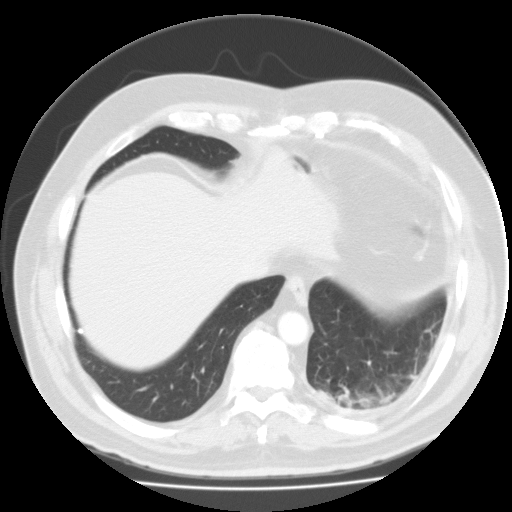
Axial chest CT slice 42 of 111 (counted from the lowest slice); 3.00 mm thick, image width 394 mm. Pulmonary nodule at left=78, top=329, right=83, bottom=334 (box = the union of the readers' outlines on this slice), outlined by two of the four readers; median longest diameter on this slice 4.3 mm (readers' outlines 4.1–4.5 mm). Ratings, median across the readers with their spread, for the whole nodule: texture 5/5 (solid), both readers agreeing; margin 5/5 (circumscribed), both readers agreeing; sphericity 5/5 (round) from both readers; calcification solid calcification from both readers; internal structure soft tissue from both readers; median subtlety 3/5 (readers ranged 2–4); malignancy likelihood 1/5, both readers agreeing. Scale key (1–5): texture non-solid→solid, margin indistinct→circumscribed, sphericity linear→round, subtlety extremely subtle→obvious, malignancy likelihood highly unlikely→highly suspicious of cancer. Box edges are in pixels from the top-left corner of the image.
Tube voltage 135 kVp; convolution kernel FC01.